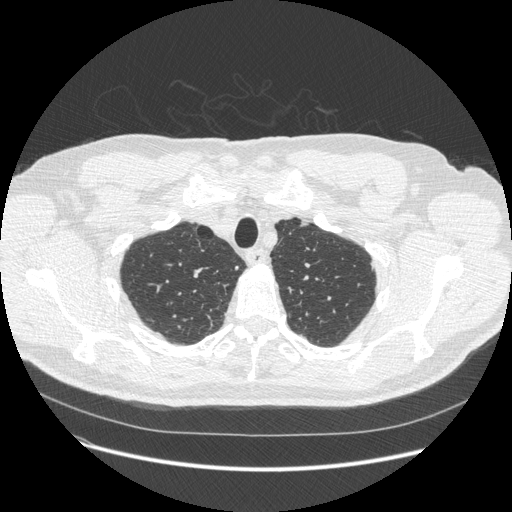
Axial slice 454 of 541 of a chest CT (slice 1 is the lowest), reconstructed with the STANDARD kernel at 120 kVp; 1.25 mm slice thickness and 400 mm image width.
Pulmonary nodule at left=235, top=266, right=239, bottom=270 (box = that reader's outline on this slice), outlined by one of the four readers; longest diameter on this slice 3.9 mm. That reader's ratings, for the whole nodule: texture 5/5 (solid); margin 5/5 (circumscribed); sphericity 4/5; calcification absent; internal structure soft tissue; subtlety 4/5; malignancy likelihood 4/5. Scale key (1–5): texture non-solid→solid, margin indistinct→circumscribed, sphericity linear→round, subtlety extremely subtle→obvious, malignancy likelihood highly unlikely→highly suspicious of cancer. Box edges are in pixels from the top-left corner of the image.